Axial slice 264 of 477 of a chest CT (slice 1 is the lowest), reconstructed with the STANDARD kernel at 120 kVp; 1.25 mm slice thickness and 360 mm image width.
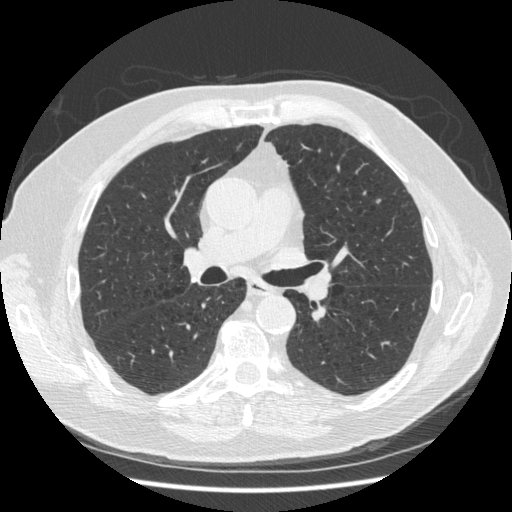
Pulmonary nodule, outlined by one of the four readers. Box on this slice left=376, top=199, right=381, bottom=204, that reader's outline on this slice; longest diameter on this slice 4.5 mm. That reader's ratings, for the whole nodule: texture 5/5 (solid); margin 5/5 (circumscribed); sphericity 5/5 (round); calcification absent; internal structure soft tissue; subtlety 2/5; malignancy likelihood 2/5. Scale key (1–5): texture non-solid→solid, margin indistinct→circumscribed, sphericity linear→round, subtlety extremely subtle→obvious, malignancy likelihood highly unlikely→highly suspicious of cancer. Box edges are in pixels from the top-left corner of the image.